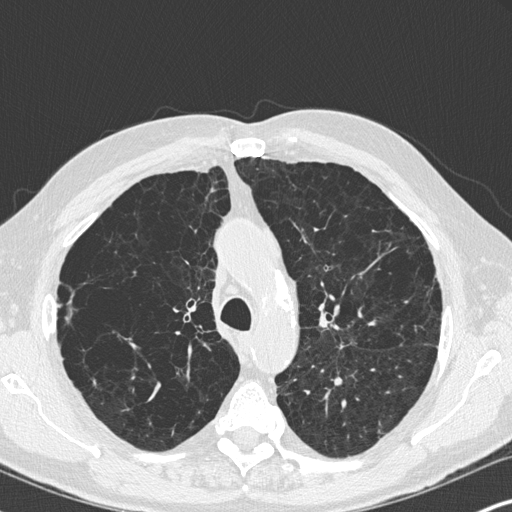
Axial chest CT slice 225 of 347 (counted from the lowest slice); tube voltage 120 kVp, convolution kernel B45f; slices 1.00 mm thick, image width 320 mm.
Pulmonary nodule at left=376, top=429, right=383, bottom=439 (box = the union of the readers' outlines on this slice), outlined by all four readers, two of them on this slice; median longest diameter on this slice 5.1 mm (readers' outlines 3.6–6.5 mm). Ratings, median across the readers with their spread, for the whole nodule: texture 5/5 (solid) from all four readers; median margin 4.5/5 (readers ranged 2/5 to 5/5 (circumscribed)); sphericity 3.5/5 at the median of four readers, spread 3/5 (ovoid) to 4/5; calcification absent from all four readers; internal structure soft tissue from all four readers; subtlety 4/5 at the median of four readers, spread 4–5; malignancy likelihood 3/5 from all four readers. Scale key (1–5): texture non-solid→solid, margin indistinct→circumscribed, sphericity linear→round, subtlety extremely subtle→obvious, malignancy likelihood highly unlikely→highly suspicious of cancer. Box edges are in pixels from the top-left corner of the image.